Chest CT, axial plane, 120 kVp, kernel STANDARD. Slice 319/375 from the bottom of the scan; thickness 1.25 mm; image width 320 mm.
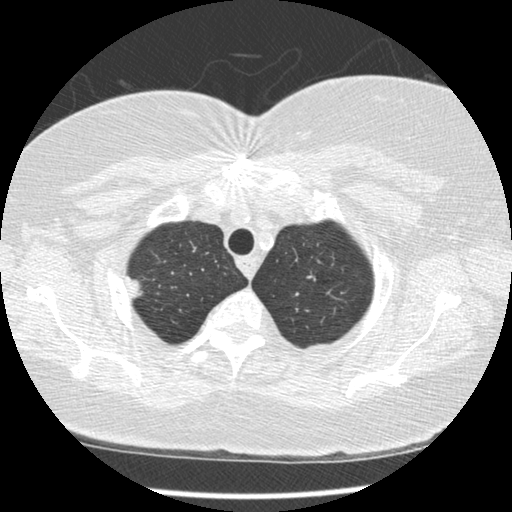
Pulmonary nodule at left=124, top=275, right=143, bottom=302 (box = the union of the readers' outlines on this slice), outlined by all four readers, three of them on this slice; longest diameter on this slice 16.3 mm on average over the three outlines (15.8–16.8 mm). The readers' prevailing ratings and who disagreed, for the whole nodule: texture 5/5 (solid) by three of four readers; the rest gave 4/5 (one); margin 4/5 by two of four readers; the rest gave 3/5 (one), 5/5 (circumscribed) (one); sphericity split among the readers: 2/5 (one), 3/5 (ovoid) (one), 4/5 (one), 5/5 (round) (one); calcification absent, all four readers agreeing; internal structure soft tissue, all four readers agreeing; subtlety 5/5, all four readers agreeing; malignancy likelihood 5/5 by three of four readers; the rest gave 3/5 (one). Scale key (1–5): texture non-solid→solid, margin indistinct→circumscribed, sphericity linear→round, subtlety extremely subtle→obvious, malignancy likelihood highly unlikely→highly suspicious of cancer. Box edges are in pixels from the top-left corner of the image.